One axial slice (228 of 305, counting up from the lowest) of a chest CT acquired at 140 kVp with the B kernel; the image is 427 mm wide and the slice is 2.00 mm thick.
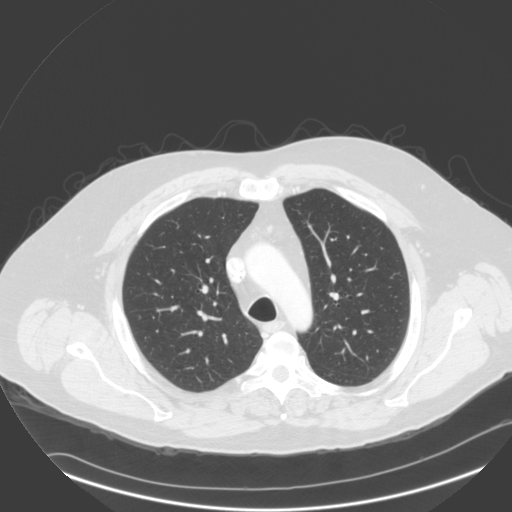
No nodule 3 mm or larger was outlined here by any reader.